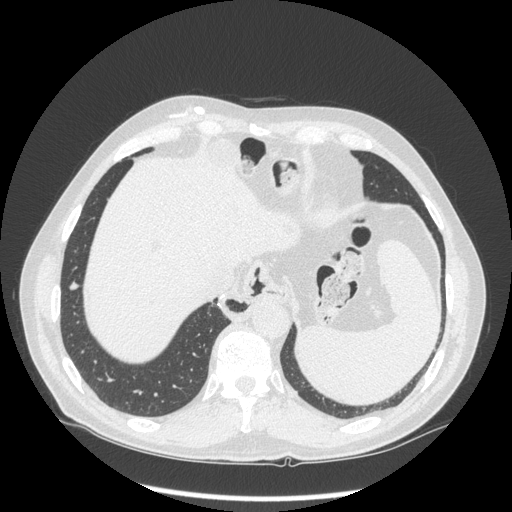
One axial slice (75 of 297, counting up from the lowest) of a chest CT acquired at 120 kVp with the STANDARD kernel; the image is 403 mm wide and the slice is 1.25 mm thick.
Pulmonary nodule outlined by all four readers; box left=69, top=281, right=79, bottom=290 (the union of the readers' outlines on this slice); median longest diameter on this slice 8.3 mm (readers' outlines 7.5–9.2 mm). Median ratings and the readers' spread, for the whole nodule: median texture 5/5 (solid) (readers ranged 4/5 to 5/5 (solid)); margin 4.5/5 at the median of four readers, spread 3/5 to 5/5 (circumscribed); sphericity 4/5 at the median of four readers, spread 3/5 (ovoid) to 4/5; calcification absent, all four readers agreeing; internal structure soft tissue, all four readers agreeing; subtlety 4.5/5 at the median of four readers, spread 3–5; median malignancy likelihood 3/5 (readers ranged 1–4). Scale key (1–5): texture non-solid→solid, margin indistinct→circumscribed, sphericity linear→round, subtlety extremely subtle→obvious, malignancy likelihood highly unlikely→highly suspicious of cancer. Box edges are in pixels from the top-left corner of the image.